Chest CT, axial plane, 120 kVp, kernel D. Slice 94/248 from the bottom of the scan; thickness 2.00 mm; image width 324 mm.
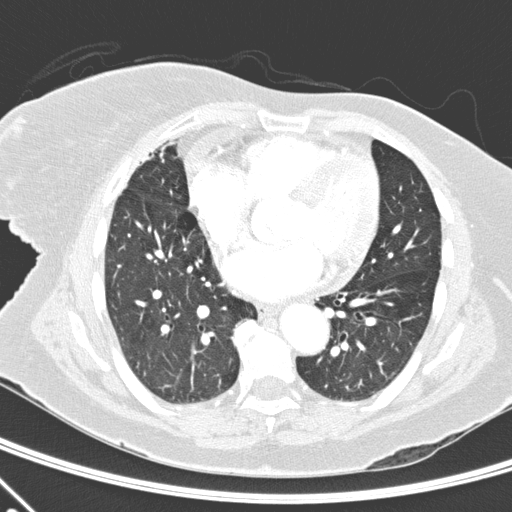
No nodule of 3 mm or larger was outlined by any of the four readers on this slice.